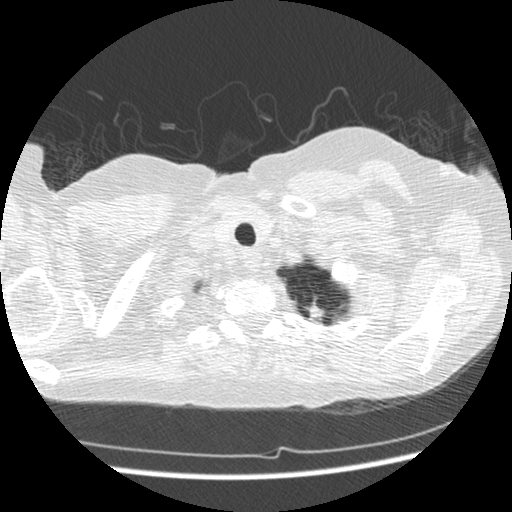
One axial slice (448 of 477, counting up from the lowest) of a chest CT acquired at 120 kVp with the STANDARD kernel; the image is 320 mm wide and the slice is 1.25 mm thick.
Pulmonary nodule, outlined by one of the four readers. Box on this slice left=303, top=295, right=324, bottom=325, that reader's outline on this slice; longest diameter on this slice 19.6 mm. Ratings by that reader, for the whole nodule: texture 5/5 (solid); margin 5/5 (circumscribed); sphericity 5/5 (round); calcification solid calcification; internal structure soft tissue; subtlety 5/5; malignancy likelihood 1/5. Scale key (1–5): texture non-solid→solid, margin indistinct→circumscribed, sphericity linear→round, subtlety extremely subtle→obvious, malignancy likelihood highly unlikely→highly suspicious of cancer. Box edges are in pixels from the top-left corner of the image.